Chest CT, axial plane, 120 kVp, kernel STANDARD. Slice 352/481 from the bottom of the scan; thickness 1.25 mm; image width 380 mm.
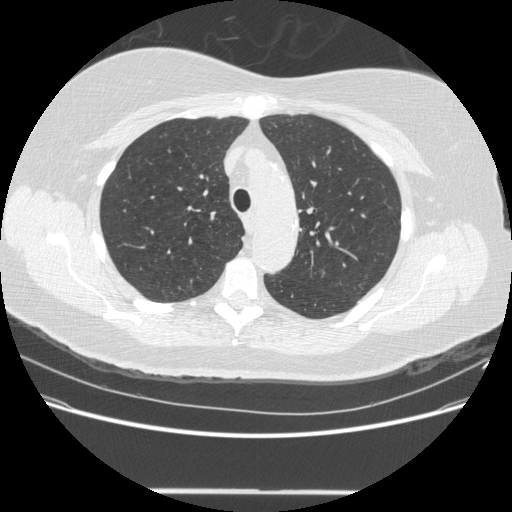
Pulmonary nodule at left=320, top=270, right=325, bottom=276 (box = the union of the readers' outlines on this slice), outlined by three of the four readers, two of them on this slice; median longest diameter on this slice 4.6 mm (readers' outlines 4.2–5.0 mm). Median ratings and the readers' spread, for the whole nodule: texture 4/5 at the median of three readers, spread 3/5 (part-solid) to 5/5 (solid); median margin 3/5 (readers ranged 2/5 to 4/5); median sphericity 4/5 (readers ranged 3/5 (ovoid) to 4/5); calcification absent, all three readers agreeing; internal structure soft tissue from all three readers; subtlety 3/5 at the median of three readers, spread 2–4; median malignancy likelihood 3/5 (readers ranged 2–3). Scale key (1–5): texture non-solid→solid, margin indistinct→circumscribed, sphericity linear→round, subtlety extremely subtle→obvious, malignancy likelihood highly unlikely→highly suspicious of cancer. Box edges are in pixels from the top-left corner of the image.